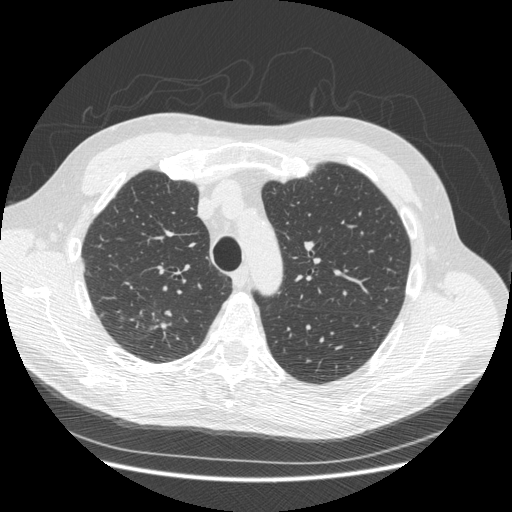
Chest CT, axial plane, 120 kVp, kernel STANDARD. Slice 365/493 from the bottom of the scan; thickness 1.25 mm; image width 380 mm.
Pulmonary nodule, outlined by three of the four readers, one of them on this slice. Box on this slice left=161, top=322, right=166, bottom=329, the one reader's outline on this slice; longest diameter on this slice 6.0 mm. Median ratings and the readers' spread, for the whole nodule: texture 4/5 at the median of three readers, spread 4/5 to 5/5 (solid); margin 3/5 from all three readers; median sphericity 2/5 (readers ranged 2/5 to 4/5); calcification absent, all three readers agreeing; internal structure soft tissue, all three readers agreeing; subtlety 3/5 at the median of three readers, spread 2–5; median malignancy likelihood 4/5 (readers ranged 2–4). Scale key (1–5): texture non-solid→solid, margin indistinct→circumscribed, sphericity linear→round, subtlety extremely subtle→obvious, malignancy likelihood highly unlikely→highly suspicious of cancer. Box edges are in pixels from the top-left corner of the image.